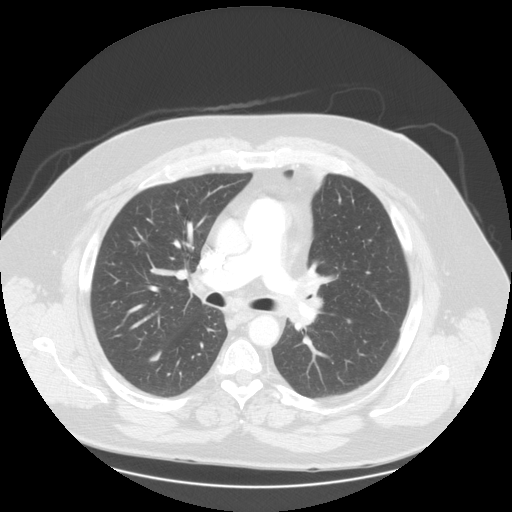
Axial chest CT slice 91 of 133 (counted from the lowest slice); tube voltage 120 kVp, convolution kernel STANDARD; slices 2.50 mm thick, image width 440 mm.
Pulmonary nodule at left=147, top=350, right=162, bottom=362 (box = the union of the readers' outlines on this slice), outlined by all four readers; longest diameter on this slice 13.4 mm on average over the four outlines (12.4–14.8 mm). Ratings, by the readers' most common answer with dissent counted, for the whole nodule: most readers (three of four) put texture at 5/5 (solid), others 4/5 (one); margin 4/5 by three of four readers; the rest gave 5/5 (circumscribed) (one); sphericity 4/5 by two of four readers; the rest gave 3/5 (ovoid) (one), 5/5 (round) (one); calcification absent from all four readers; internal structure soft tissue, all four readers agreeing; subtlety 4/5 by two of four readers; the rest gave 3/5 (one), 5/5 (one); malignancy likelihood 4/5 by three of four readers; the rest gave 2/5 (one). Scale key (1–5): texture non-solid→solid, margin indistinct→circumscribed, sphericity linear→round, subtlety extremely subtle→obvious, malignancy likelihood highly unlikely→highly suspicious of cancer. Box edges are in pixels from the top-left corner of the image.